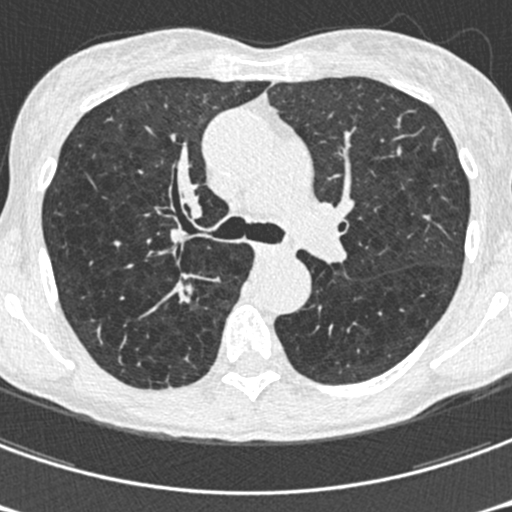
Axial chest CT slice 397 of 633 (counted from the lowest slice); tube voltage 120 kVp, convolution kernel B30f; slices 0.60 mm thick, image width 277 mm.
Pulmonary nodule, outlined by all four readers. Box on this slice left=177, top=283, right=193, bottom=303, the union of the readers' outlines on this slice; median longest diameter on this slice 10.0 mm (readers' outlines 6.3–12.2 mm). Median ratings and the readers' spread, for the whole nodule: texture 5/5 (solid) from all four readers; median margin 2/5 (readers ranged 1/5 (indistinct) to 3/5); sphericity 3/5 (ovoid) at the median of four readers, spread 2/5 to 4/5; calcification absent, all four readers agreeing; internal structure soft tissue from all four readers; subtlety 5/5 at the median of four readers, spread 4–5; median malignancy likelihood 5/5 (readers ranged 4–5). Scale key (1–5): texture non-solid→solid, margin indistinct→circumscribed, sphericity linear→round, subtlety extremely subtle→obvious, malignancy likelihood highly unlikely→highly suspicious of cancer. Box edges are in pixels from the top-left corner of the image.